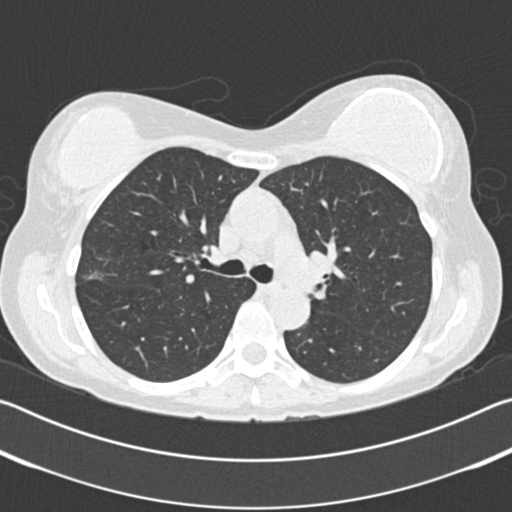
One axial slice (121 of 183, counting up from the lowest) of a chest CT acquired at 120 kVp with the B30f kernel; the image is 340 mm wide and the slice is 2.00 mm thick.
Pulmonary nodule outlined by three of the four readers, one of them on this slice; box left=86, top=269, right=101, bottom=281 (the one reader's outline on this slice); longest diameter on this slice 10.0 mm. The readers' prevailing ratings and who disagreed, for the whole nodule: texture split among the readers: 3/5 (part-solid) (one), 4/5 (one), 5/5 (solid) (one); margin split among the readers: 2/5 (one), 3/5 (one), 5/5 (circumscribed) (one); sphericity 5/5 (round) by two of three readers; the rest gave 4/5 (one); calcification absent by two of three readers, solid calcification (one); internal structure soft tissue, all three readers agreeing; subtlety 5/5 by two of three readers; the rest gave 2/5 (one); malignancy likelihood split among the readers: 1/5 (one), 3/5 (one), 5/5 (one). Scale key (1–5): texture non-solid→solid, margin indistinct→circumscribed, sphericity linear→round, subtlety extremely subtle→obvious, malignancy likelihood highly unlikely→highly suspicious of cancer. Box edges are in pixels from the top-left corner of the image.